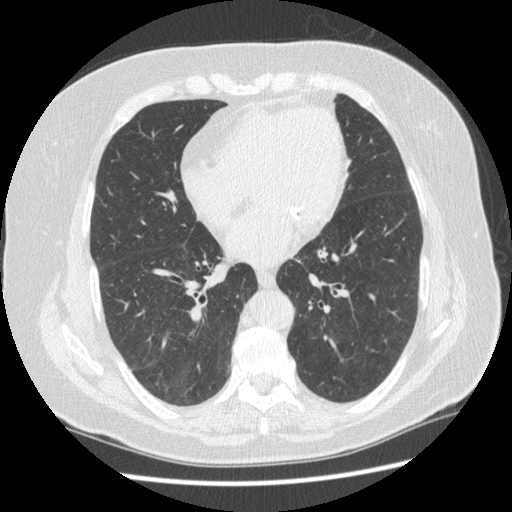
Axial slice 166 of 413 of a chest CT (slice 1 is the lowest), reconstructed with the STANDARD kernel at 120 kVp; 1.25 mm slice thickness and 360 mm image width.
The readers outlined no nodule of 3 mm or more on this slice.